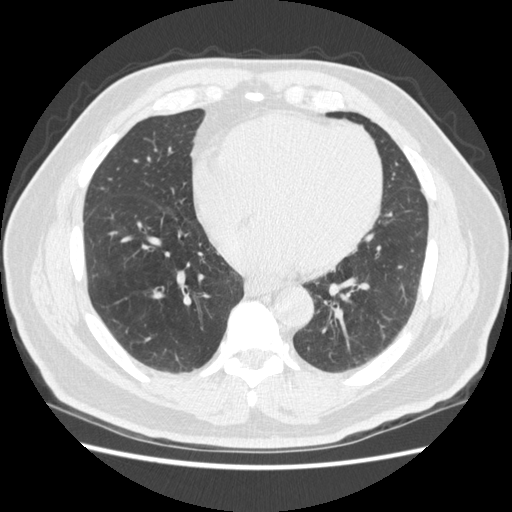
Chest CT, axial plane, 120 kVp, kernel STANDARD. Slice 174/465 from the bottom of the scan; thickness 1.25 mm; image width 360 mm.
None of the four readers outlined a nodule of 3 mm or more on this slice.